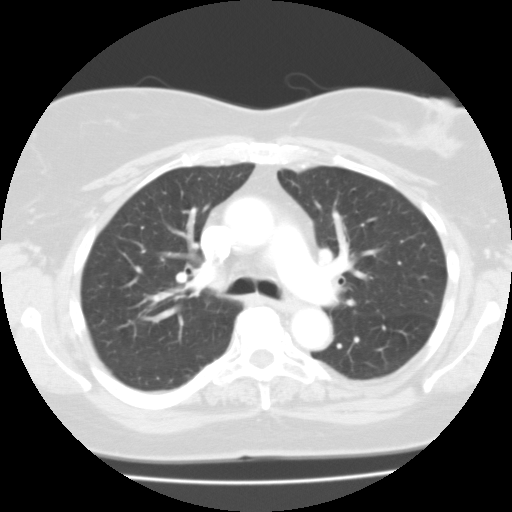
One axial slice (69 of 105, counting up from the lowest) of a chest CT acquired at 135 kVp with the FC01 kernel; the image is 328 mm wide and the slice is 3.00 mm thick.
No nodule of 3 mm or larger was outlined by any of the four readers on this slice.